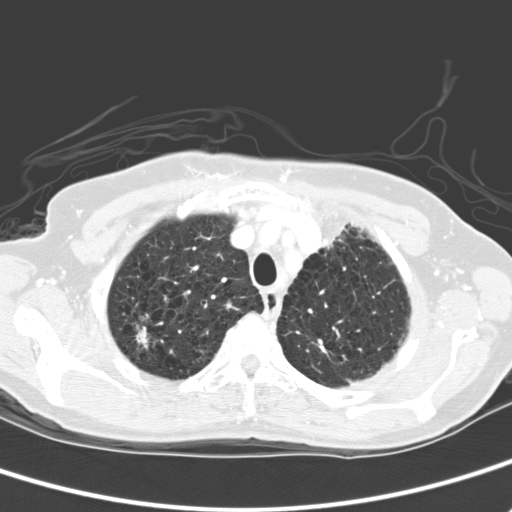
Axial chest CT slice 211 of 280 (counted from the lowest slice); 2.00 mm thick, image width 314 mm. Pulmonary nodule outlined by all four readers; box left=134, top=323, right=149, bottom=350 (the union of the readers' outlines on this slice); median longest diameter on this slice 14.2 mm (readers' outlines 13.2–17.6 mm). Median ratings and the readers' spread, for the whole nodule: median texture 4.5/5 (readers ranged 3/5 (part-solid) to 5/5 (solid)); median margin 2.5/5 (readers ranged 1/5 (indistinct) to 5/5 (circumscribed)); median sphericity 2.5/5 (readers ranged 2/5 to 4/5); calcification absent from all four readers; internal structure soft tissue, all four readers agreeing; median subtlety 4.5/5 (readers ranged 2–5); median malignancy likelihood 4/5 (readers ranged 3–5). Scale key (1–5): texture non-solid→solid, margin indistinct→circumscribed, sphericity linear→round, subtlety extremely subtle→obvious, malignancy likelihood highly unlikely→highly suspicious of cancer. Box edges are in pixels from the top-left corner of the image.
Scan settings: 120 kVp, D reconstruction kernel.